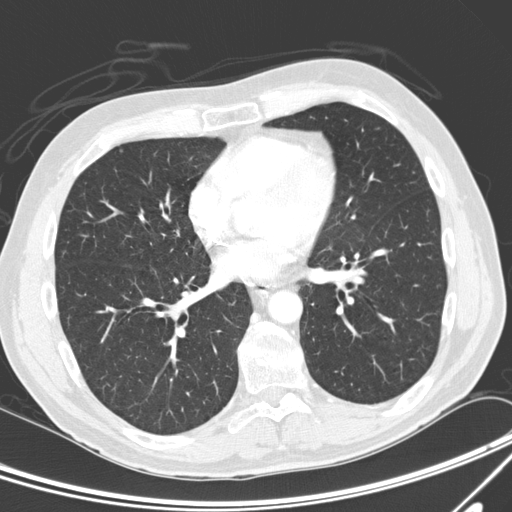
Axial chest CT slice 114 of 300 (counted from the lowest slice); 2.00 mm thick, image width 347 mm. Pulmonary nodule outlined by three of the four readers, two of them on this slice; box left=118, top=149, right=123, bottom=152 (the union of the readers' outlines on this slice); the two outlines give a longest diameter on this slice between 2.9 and 3.0 mm. Ratings across the readers, for the whole nodule: texture 5/5 (solid), all three readers agreeing; margin from 4/5 to 5/5 (circumscribed) across the three readers; sphericity from 4/5 to 5/5 (round) across the three readers; calcification absent from all three readers; internal structure soft tissue, all three readers agreeing; subtlety rated between 4 and 5 out of 5 by the three readers; malignancy likelihood from 2/5 to 3/5 across the three readers. Scale key (1–5): texture non-solid→solid, margin indistinct→circumscribed, sphericity linear→round, subtlety extremely subtle→obvious, malignancy likelihood highly unlikely→highly suspicious of cancer. Box edges are in pixels from the top-left corner of the image.
Scan settings: 120 kVp, D reconstruction kernel.